Axial slice 44 of 111 of a chest CT (slice 1 is the lowest), reconstructed with the FC01 kernel at 135 kVp; 3.00 mm slice thickness and 394 mm image width.
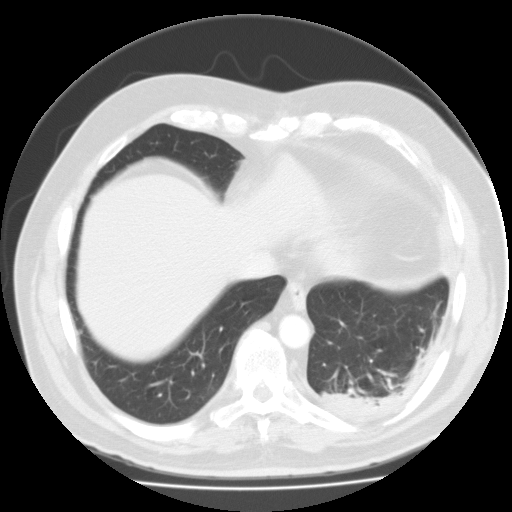
Pulmonary nodule outlined by two of the four readers, one of them on this slice; box left=79, top=330, right=82, bottom=334 (the one reader's outline on this slice); longest diameter on this slice 3.4 mm. Ratings across the readers, for the whole nodule: texture 5/5 (solid), both readers agreeing; margin 5/5 (circumscribed), both readers agreeing; sphericity 5/5 (round) from both readers; calcification solid calcification from both readers; internal structure soft tissue, both readers agreeing; subtlety rated between 2 and 4 out of 5 by the two readers; malignancy likelihood 1/5 from both readers. Scale key (1–5): texture non-solid→solid, margin indistinct→circumscribed, sphericity linear→round, subtlety extremely subtle→obvious, malignancy likelihood highly unlikely→highly suspicious of cancer. Box edges are in pixels from the top-left corner of the image.